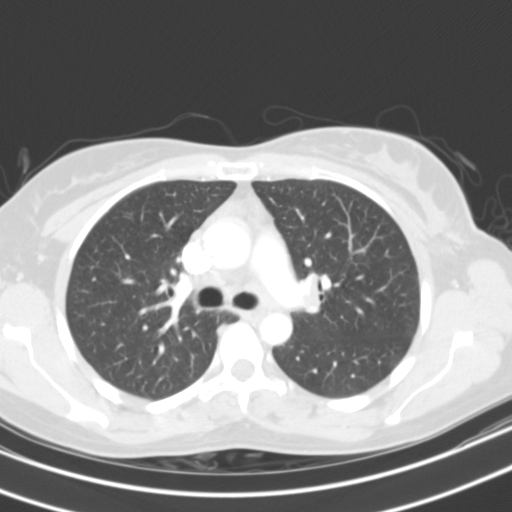
One axial slice (60 of 92, counting up from the lowest) of a chest CT acquired at 130 kVp with the B31s kernel; the image is 319 mm wide and the slice is 3.00 mm thick.
This slice carries no reader outline of a nodule 3 mm or larger.